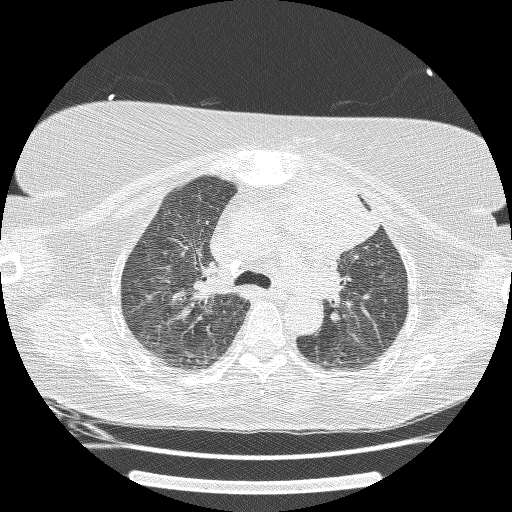
Chest CT, axial plane, 120 kVp, kernel BONE. Slice 102/162 from the bottom of the scan; thickness 1.25 mm; image width 360 mm.
Pulmonary nodule at left=186, top=352, right=193, bottom=357 (box = the one reader's outline on this slice), outlined by two of the four readers, one of them on this slice; longest diameter on this slice 6.0 mm. The readers' prevailing ratings and who disagreed, for the whole nodule: texture split among the readers: 2/5 (one), 4/5 (one); margin 2/5, both readers agreeing; sphericity 4/5 from both readers; calcification split among the readers: absent (one), non-central calcification (one); internal structure soft tissue, both readers agreeing; subtlety split among the readers: 1/5 (one), 2/5 (one); malignancy likelihood 2/5 from both readers. Scale key (1–5): texture non-solid→solid, margin indistinct→circumscribed, sphericity linear→round, subtlety extremely subtle→obvious, malignancy likelihood highly unlikely→highly suspicious of cancer. Box edges are in pixels from the top-left corner of the image.